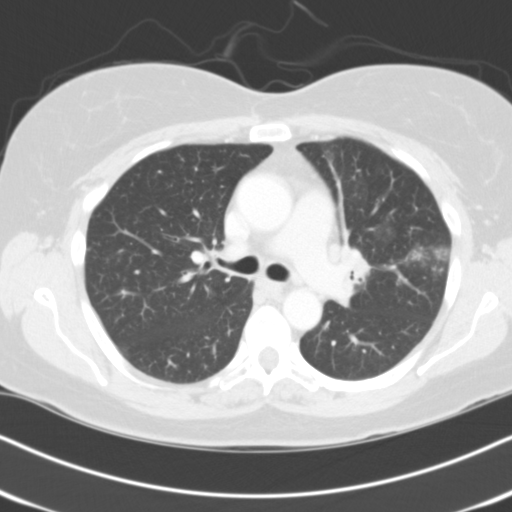
Chest CT, axial plane, 120 kVp, kernel B31f. Slice 65/101 from the bottom of the scan; thickness 3.00 mm; image width 325 mm.
Pulmonary nodule outlined by all four readers, three of them on this slice; box left=412, top=250, right=423, bottom=262 (the union of the readers' outlines on this slice); median longest diameter on this slice 6.9 mm (readers' outlines 6.7–7.7 mm). Median ratings and the readers' spread, for the whole nodule: texture 4/5 at the median of four readers, spread 3/5 (part-solid) to 5/5 (solid); margin 2/5 at the median of four readers, spread 1/5 (indistinct) to 5/5 (circumscribed); sphericity 4/5 at the median of four readers, spread 3/5 (ovoid) to 4/5; calcification absent from all four readers; internal structure soft tissue, all four readers agreeing; median subtlety 4.5/5 (readers ranged 2–5); median malignancy likelihood 3.5/5 (readers ranged 2–4). Scale key (1–5): texture non-solid→solid, margin indistinct→circumscribed, sphericity linear→round, subtlety extremely subtle→obvious, malignancy likelihood highly unlikely→highly suspicious of cancer. Box edges are in pixels from the top-left corner of the image.